Chest CT, axial plane, 120 kVp, kernel STANDARD. Slice 77/141 from the bottom of the scan; thickness 2.50 mm; image width 300 mm.
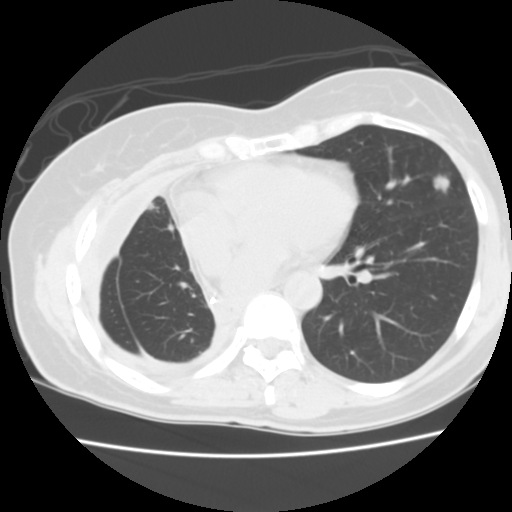
Pulmonary nodule outlined by all four readers; box left=431, top=173, right=450, bottom=193 (the union of the readers' outlines on this slice); longest diameter on this slice 10.2–13.0 mm across the four outlines. The readers' ratings, as ranges where they differ, for the whole nodule: texture from 4/5 to 5/5 (solid) across the four readers; margin from 3/5 to 5/5 (circumscribed) across the four readers; sphericity from 3/5 (ovoid) to 5/5 (round) across the four readers; calcification absent from all four readers; internal structure soft tissue from all four readers; subtlety 5/5, all four readers agreeing; malignancy likelihood from 3/5 to 5/5 across the four readers. Scale key (1–5): texture non-solid→solid, margin indistinct→circumscribed, sphericity linear→round, subtlety extremely subtle→obvious, malignancy likelihood highly unlikely→highly suspicious of cancer. Box edges are in pixels from the top-left corner of the image.